One axial slice (53 of 133, counting up from the lowest) of a chest CT acquired at 120 kVp with the STANDARD kernel; the image is 360 mm wide and the slice is 2.50 mm thick.
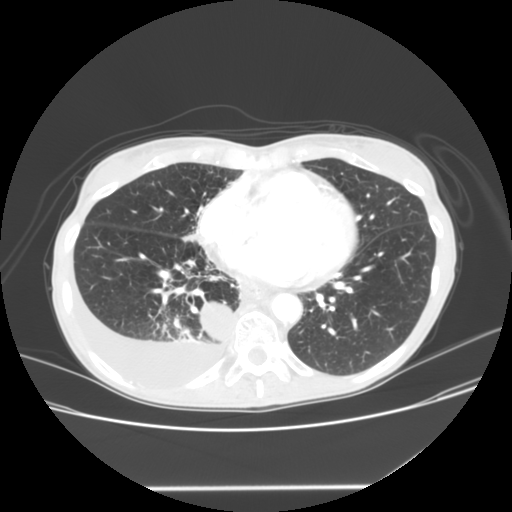
Pulmonary nodule at left=199, top=301, right=235, bottom=342 (box = the union of the readers' outlines on this slice), outlined by two of the four readers; median longest diameter on this slice 30.5 mm (readers' outlines 30.0–31.0 mm). Ratings, median across the readers with their spread, for the whole nodule: median texture 4.5/5 (readers ranged 4/5 to 5/5 (solid)); margin 5/5 (circumscribed), both readers agreeing; sphericity 4.5/5 at the median of two readers, spread 4/5 to 5/5 (round); calcification absent from both readers; internal structure soft tissue from both readers; subtlety 5/5, both readers agreeing; malignancy likelihood 2.5/5 at the median of two readers, spread 2–3. Scale key (1–5): texture non-solid→solid, margin indistinct→circumscribed, sphericity linear→round, subtlety extremely subtle→obvious, malignancy likelihood highly unlikely→highly suspicious of cancer. Box edges are in pixels from the top-left corner of the image.